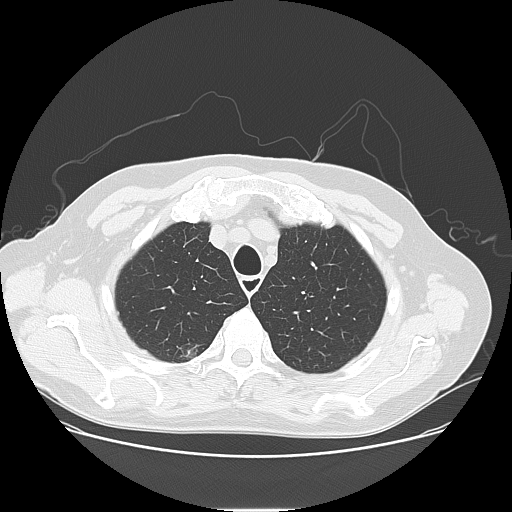
Axial slice 115 of 141 of a chest CT (slice 1 is the lowest), reconstructed with the LUNG kernel at 120 kVp; 2.50 mm slice thickness and 390 mm image width.
Pulmonary nodule, outlined by all four readers, one of them on this slice. Box on this slice left=190, top=351, right=196, bottom=357, the one reader's outline on this slice; longest diameter on this slice 5.5 mm. Ratings, by the readers' most common answer with dissent counted, for the whole nodule: most readers (three of four) put texture at 5/5 (solid), others 3/5 (part-solid) (one); margin 5/5 (circumscribed) by two of four readers; the rest gave 2/5 (one), 4/5 (one); sphericity 4/5 by two of four readers; the rest gave 3/5 (ovoid) (one), 5/5 (round) (one); calcification absent from all four readers; internal structure soft tissue, all four readers agreeing; most readers (three of four) put subtlety at 5/5, others 4/5 (one); malignancy likelihood 5/5 by two of four readers; the rest gave 3/5 (one), 4/5 (one). Scale key (1–5): texture non-solid→solid, margin indistinct→circumscribed, sphericity linear→round, subtlety extremely subtle→obvious, malignancy likelihood highly unlikely→highly suspicious of cancer. Box edges are in pixels from the top-left corner of the image.